Axial slice 144 of 300 of a chest CT (slice 1 is the lowest), reconstructed with the D kernel at 120 kVp; 2.00 mm slice thickness and 347 mm image width.
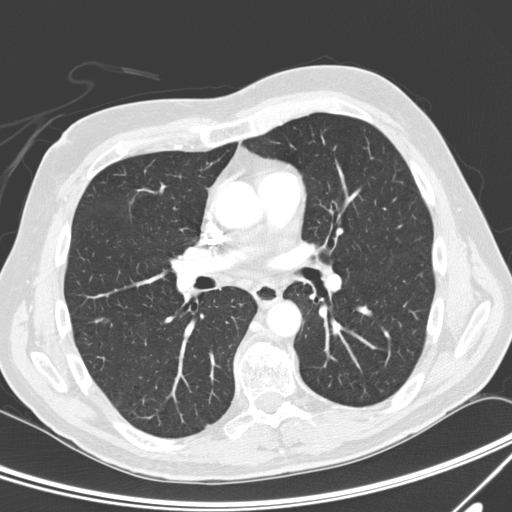
Pulmonary nodule, outlined by one of the four readers. Box on this slice left=93, top=319, right=101, bottom=322, that reader's outline on this slice; longest diameter on this slice 5.8 mm. Ratings by that reader, for the whole nodule: texture 5/5 (solid); margin 5/5 (circumscribed); sphericity 2/5; calcification absent; internal structure soft tissue; subtlety 4/5; malignancy likelihood 2/5. Scale key (1–5): texture non-solid→solid, margin indistinct→circumscribed, sphericity linear→round, subtlety extremely subtle→obvious, malignancy likelihood highly unlikely→highly suspicious of cancer. Box edges are in pixels from the top-left corner of the image.